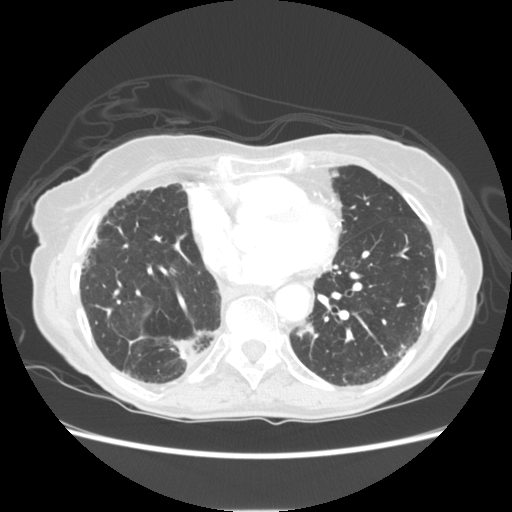
Axial slice 57 of 131 of a chest CT (slice 1 is the lowest), reconstructed with the STANDARD kernel at 120 kVp; 2.50 mm slice thickness and 360 mm image width.
Pulmonary nodule, outlined by one of the four readers. Box on this slice left=296, top=322, right=314, bottom=337, that reader's outline on this slice; longest diameter on this slice 14.5 mm. Ratings by that reader, for the whole nodule: texture 3/5 (part-solid); margin 1/5 (indistinct); sphericity 2/5; calcification absent; internal structure soft tissue; subtlety 3/5; malignancy likelihood 1/5. Scale key (1–5): texture non-solid→solid, margin indistinct→circumscribed, sphericity linear→round, subtlety extremely subtle→obvious, malignancy likelihood highly unlikely→highly suspicious of cancer. Box edges are in pixels from the top-left corner of the image.